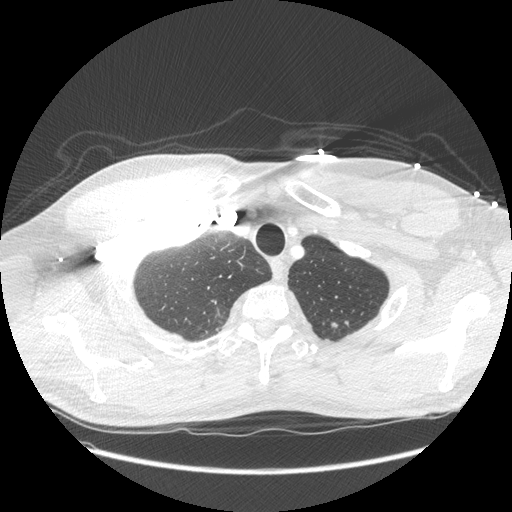
Axial chest CT slice 229 of 261 (counted from the lowest slice); 1.25 mm thick, image width 400 mm. Two pulmonary nodules on this slice, listed from the image's left to its right. (1) Pulmonary nodule at left=331, top=322, right=338, bottom=328 (box = that reader's outline on this slice), outlined by one of the four readers; longest diameter on this slice 5.9 mm. That reader's ratings, for the whole nodule: texture 5/5 (solid); margin 3/5; sphericity 3/5 (ovoid); calcification absent; internal structure soft tissue; subtlety 2/5; malignancy likelihood 1/5. (2) Pulmonary nodule at left=344, top=321, right=349, bottom=327 (box = that reader's outline on this slice), outlined by one of the four readers; longest diameter on this slice 5.6 mm. That reader's ratings, for the whole nodule: texture 5/5 (solid); margin 4/5; sphericity 4/5; calcification absent; internal structure soft tissue; subtlety 2/5; malignancy likelihood 2/5. Scale key (1–5): texture non-solid→solid, margin indistinct→circumscribed, sphericity linear→round, subtlety extremely subtle→obvious, malignancy likelihood highly unlikely→highly suspicious of cancer. Box edges are in pixels from the top-left corner of the image.
Tube voltage 120 kVp; convolution kernel STANDARD.